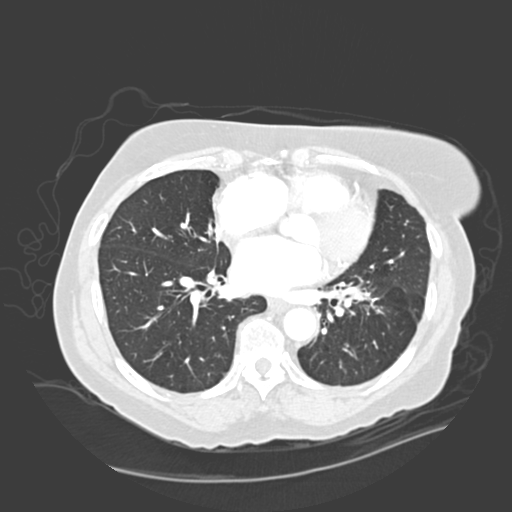
One axial slice (143 of 328, counting up from the lowest) of a chest CT acquired at 120 kVp with the D kernel; the image is 380 mm wide and the slice is 2.00 mm thick.
The readers outlined no nodule of 3 mm or more on this slice.